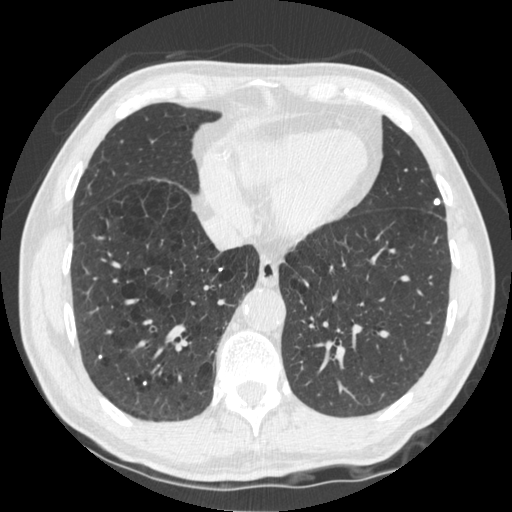
One axial slice (159 of 535, counting up from the lowest) of a chest CT acquired at 120 kVp with the STANDARD kernel; the image is 340 mm wide and the slice is 1.25 mm thick.
Pulmonary nodule outlined by three of the four readers; box left=433, top=198, right=441, bottom=206 (the union of the readers' outlines on this slice); longest diameter on this slice 4.9 mm on average over the three outlines (4.5–5.5 mm). Ratings, by the readers' most common answer with dissent counted, for the whole nodule: texture 5/5 (solid) from all three readers; margin 5/5 (circumscribed) from all three readers; sphericity 5/5 (round), all three readers agreeing; calcification solid calcification, all three readers agreeing; internal structure soft tissue, all three readers agreeing; subtlety 5/5, all three readers agreeing; malignancy likelihood 1/5, all three readers agreeing. Scale key (1–5): texture non-solid→solid, margin indistinct→circumscribed, sphericity linear→round, subtlety extremely subtle→obvious, malignancy likelihood highly unlikely→highly suspicious of cancer. Box edges are in pixels from the top-left corner of the image.